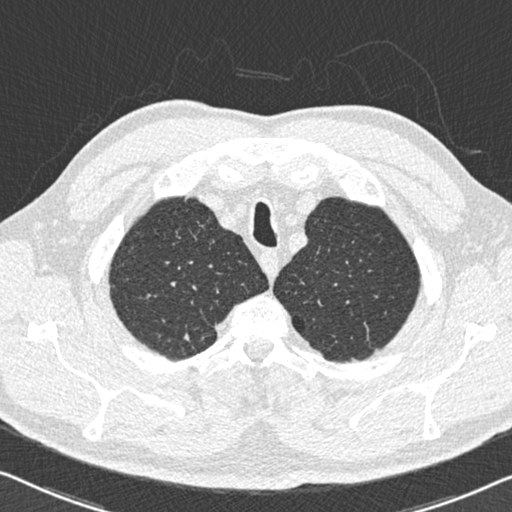
Slice 502/558 of a chest CT, counting up from the lowest; image width 332 mm, slice thickness 0.75 mm. Pulmonary nodule, outlined by all four readers. Box on this slice left=183, top=332, right=190, bottom=342, the union of the readers' outlines on this slice; median longest diameter on this slice 4.2 mm (readers' outlines 3.5–6.8 mm). Ratings, median across the readers with their spread, for the whole nodule: texture 5/5 (solid) at the median of four readers, spread 4/5 to 5/5 (solid); margin 4.5/5 at the median of four readers, spread 4/5 to 5/5 (circumscribed); median sphericity 3/5 (ovoid) (readers ranged 2/5 to 5/5 (round)); calcification: absent (three), solid calcification (one); internal structure soft tissue, all four readers agreeing; median subtlety 3.5/5 (readers ranged 3–5); median malignancy likelihood 2/5 (readers ranged 1–3). Scale key (1–5): texture non-solid→solid, margin indistinct→circumscribed, sphericity linear→round, subtlety extremely subtle→obvious, malignancy likelihood highly unlikely→highly suspicious of cancer. Box edges are in pixels from the top-left corner of the image.
Tube voltage 120 kVp; convolution kernel B30f.